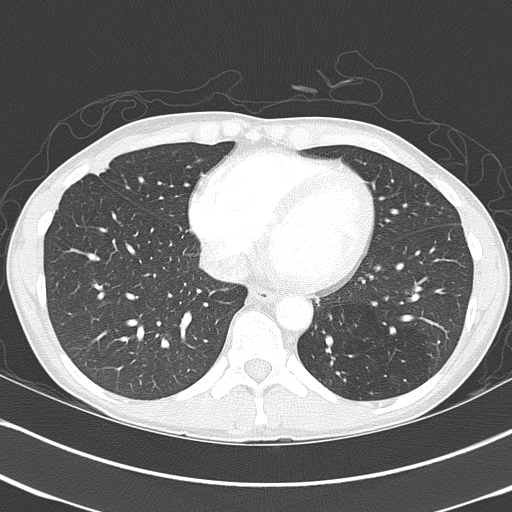
Axial chest CT slice 154 of 368 (counted from the lowest slice); 2.00 mm thick, image width 319 mm. Pulmonary nodule, outlined by all four readers, one of them on this slice. Box on this slice left=93, top=163, right=107, bottom=176, the one reader's outline on this slice; longest diameter on this slice 11.1 mm. The readers' ratings, as ranges where they differ, for the whole nodule: texture 5/5 (solid), all four readers agreeing; margin from 2/5 to 5/5 (circumscribed) across the four readers; sphericity from 2/5 to 3/5 (ovoid) across the four readers; calcification split among the readers: laminated calcification (one), absent (one), popcorn calcification (one), non-central calcification (one); internal structure soft tissue from all four readers; subtlety 5/5 from all four readers; malignancy likelihood rated between 1 and 5 out of 5 by the four readers. Scale key (1–5): texture non-solid→solid, margin indistinct→circumscribed, sphericity linear→round, subtlety extremely subtle→obvious, malignancy likelihood highly unlikely→highly suspicious of cancer. Box edges are in pixels from the top-left corner of the image.
Acquired at 120 kVp and reconstructed with the B70f kernel.